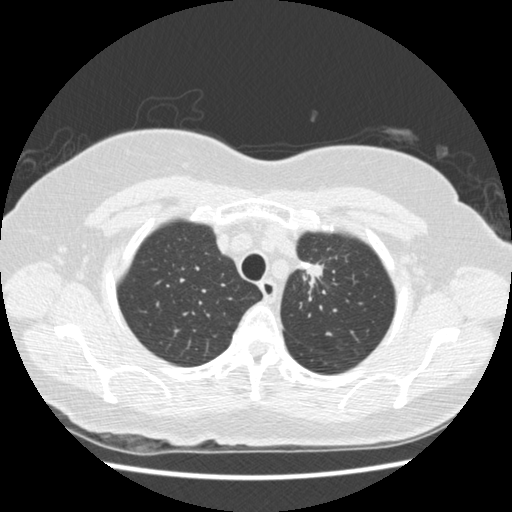
Chest CT, axial plane, 120 kVp, kernel STANDARD. Slice 362/445 from the bottom of the scan; thickness 1.25 mm; image width 330 mm.
Pulmonary nodule outlined by one of the four readers; box left=301, top=262, right=324, bottom=293 (that reader's outline on this slice); longest diameter on this slice 20.8 mm. That reader's ratings, for the whole nodule: texture 5/5 (solid); margin 2/5; sphericity 2/5; calcification absent; internal structure soft tissue; subtlety 5/5; malignancy likelihood 4/5. Scale key (1–5): texture non-solid→solid, margin indistinct→circumscribed, sphericity linear→round, subtlety extremely subtle→obvious, malignancy likelihood highly unlikely→highly suspicious of cancer. Box edges are in pixels from the top-left corner of the image.